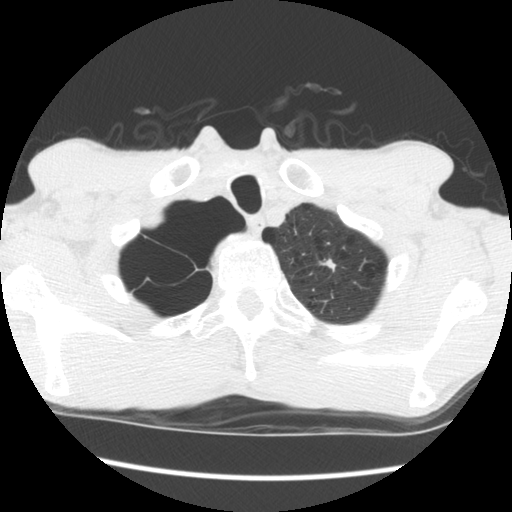
Axial chest CT slice 166 of 181 (counted from the lowest slice); tube voltage 120 kVp, convolution kernel STANDARD; slices 2.50 mm thick, image width 330 mm.
Pulmonary nodule, outlined by all four readers. Box on this slice left=317, top=259, right=336, bottom=273, the union of the readers' outlines on this slice; longest diameter on this slice 9.6 mm on average over the four outlines (5.8–13.1 mm). Ratings, by the readers' most common answer with dissent counted, for the whole nodule: texture 5/5 (solid) from all four readers; margin 4/5 by two of four readers; the rest gave 3/5 (one), 5/5 (circumscribed) (one); most readers (three of four) put sphericity at 2/5, others 3/5 (ovoid) (one); calcification absent, all four readers agreeing; internal structure soft tissue, all four readers agreeing; most readers (three of four) put subtlety at 4/5, others 3/5 (one); malignancy likelihood 3/5 by two of four readers; the rest gave 2/5 (one), 4/5 (one). Scale key (1–5): texture non-solid→solid, margin indistinct→circumscribed, sphericity linear→round, subtlety extremely subtle→obvious, malignancy likelihood highly unlikely→highly suspicious of cancer. Box edges are in pixels from the top-left corner of the image.